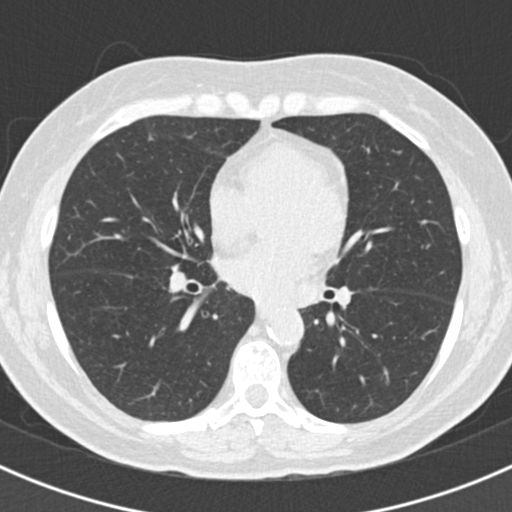
This is axial slice 97 of 193 (slice 1 is the lowest) of a chest CT; the image is 310 mm wide and the slice is 2.00 mm thick. Pulmonary nodule, outlined by three of the four readers, one of them on this slice. Box on this slice left=383, top=368, right=387, bottom=381, the one reader's outline on this slice; longest diameter on this slice 8.1 mm. Ratings, by the readers' most common answer with dissent counted, for the whole nodule: texture split among the readers: 1/5 (non-solid) (one), 2/5 (one), 3/5 (part-solid) (one); most readers (two of three) put margin at 3/5, others 2/5 (one); most readers (two of three) put sphericity at 4/5, others 2/5 (one); calcification absent, all three readers agreeing; internal structure soft tissue from all three readers; subtlety split among the readers: 2/5 (one), 3/5 (one), 5/5 (one); malignancy likelihood 3/5, all three readers agreeing. Scale key (1–5): texture non-solid→solid, margin indistinct→circumscribed, sphericity linear→round, subtlety extremely subtle→obvious, malignancy likelihood highly unlikely→highly suspicious of cancer. Box edges are in pixels from the top-left corner of the image.
Tube voltage 120 kVp; convolution kernel B30f.